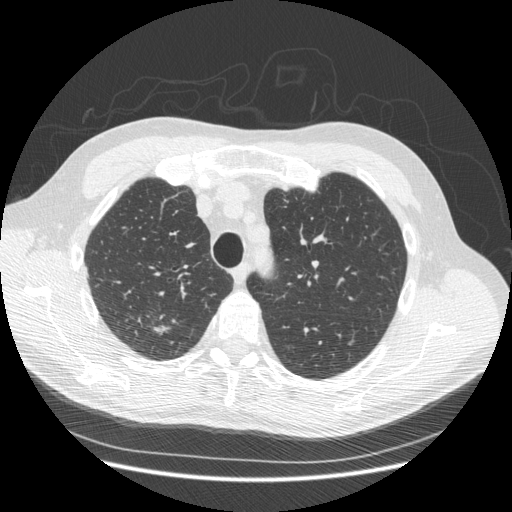
Axial slice 374 of 493 of a chest CT (slice 1 is the lowest), reconstructed with the STANDARD kernel at 120 kVp; 1.25 mm slice thickness and 380 mm image width.
Pulmonary nodule, outlined by three of the four readers. Box on this slice left=151, top=324, right=170, bottom=334, the union of the readers' outlines on this slice; longest diameter on this slice 12.0 mm across the three outlines. Ratings across the readers, for the whole nodule: texture from 4/5 to 5/5 (solid) across the three readers; margin 3/5, all three readers agreeing; sphericity from 2/5 to 4/5 across the three readers; calcification absent, all three readers agreeing; internal structure soft tissue, all three readers agreeing; subtlety 2–5/5 (the readers disagree); malignancy likelihood 2–4/5 (the readers disagree). Scale key (1–5): texture non-solid→solid, margin indistinct→circumscribed, sphericity linear→round, subtlety extremely subtle→obvious, malignancy likelihood highly unlikely→highly suspicious of cancer. Box edges are in pixels from the top-left corner of the image.